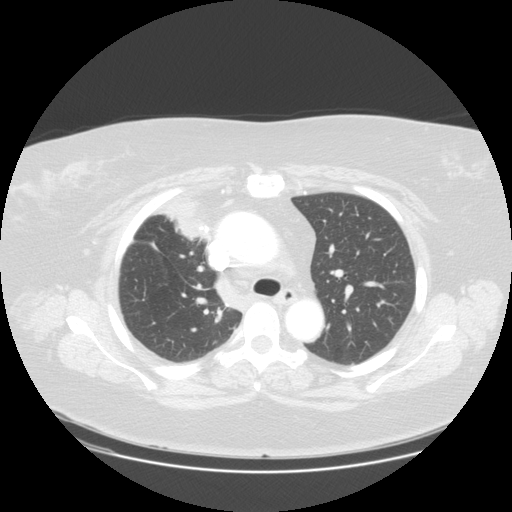
Axial chest CT slice 95 of 131 (counted from the lowest slice); 2.50 mm thick, image width 400 mm. No nodule 3 mm or larger was outlined here by any reader.
Scan settings: 120 kVp, STANDARD reconstruction kernel.